One axial slice (155 of 206, counting up from the lowest) of a chest CT acquired at 120 kVp with the B30f kernel; the image is 360 mm wide and the slice is 2.00 mm thick.
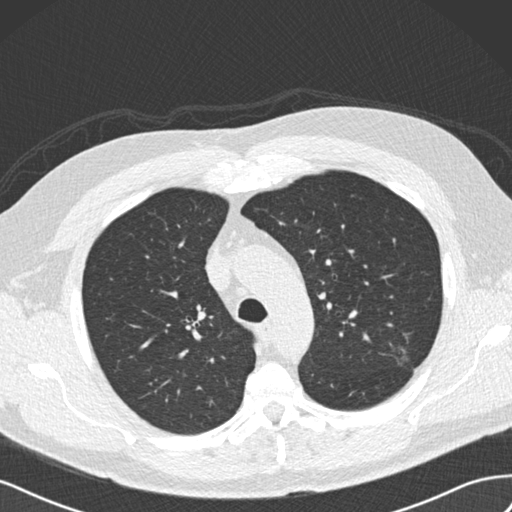
Pulmonary nodule, outlined by three of the four readers, two of them on this slice. Box on this slice left=394, top=346, right=408, bottom=366, the union of the readers' outlines on this slice; median longest diameter on this slice 15.0 mm (readers' outlines 15.0 mm). Median ratings and the readers' spread, for the whole nodule: texture 2/5 at the median of three readers, spread 1/5 (non-solid) to 3/5 (part-solid); margin 2/5 at the median of three readers, spread 1/5 (indistinct) to 3/5; sphericity 2/5, all three readers agreeing; calcification absent, all three readers agreeing; internal structure: soft tissue (two), air (one); subtlety 4/5 at the median of three readers, spread 3–4; median malignancy likelihood 4/5 (readers ranged 3–4). Scale key (1–5): texture non-solid→solid, margin indistinct→circumscribed, sphericity linear→round, subtlety extremely subtle→obvious, malignancy likelihood highly unlikely→highly suspicious of cancer. Box edges are in pixels from the top-left corner of the image.